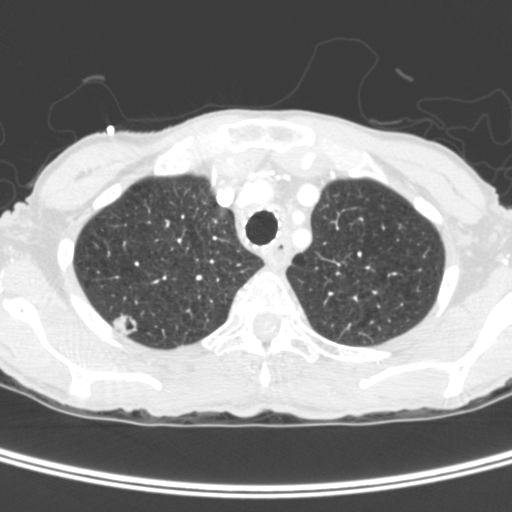
Axial chest CT slice 323 of 400 (counted from the lowest slice); 1.50 mm thick, image width 270 mm. Pulmonary nodule outlined by three of the four readers; box left=112, top=313, right=138, bottom=336 (the union of the readers' outlines on this slice); longest diameter on this slice 13.9 mm on average over the three outlines (13.4–14.7 mm). Ratings, by the readers' most common answer with dissent counted, for the whole nodule: texture 5/5 (solid) by two of three readers; the rest gave 3/5 (part-solid) (one); margin 4/5, all three readers agreeing; most readers (two of three) put sphericity at 5/5 (round), others 4/5 (one); calcification absent, all three readers agreeing; internal structure soft tissue by two of three readers, air (one); subtlety 5/5, all three readers agreeing; malignancy likelihood 5/5 by two of three readers; the rest gave 4/5 (one). Scale key (1–5): texture non-solid→solid, margin indistinct→circumscribed, sphericity linear→round, subtlety extremely subtle→obvious, malignancy likelihood highly unlikely→highly suspicious of cancer. Box edges are in pixels from the top-left corner of the image.
Tube voltage 120 kVp; convolution kernel C.